Axial chest CT slice 104 of 130 (counted from the lowest slice); tube voltage 140 kVp, convolution kernel BONE; slices 2.50 mm thick, image width 305 mm.
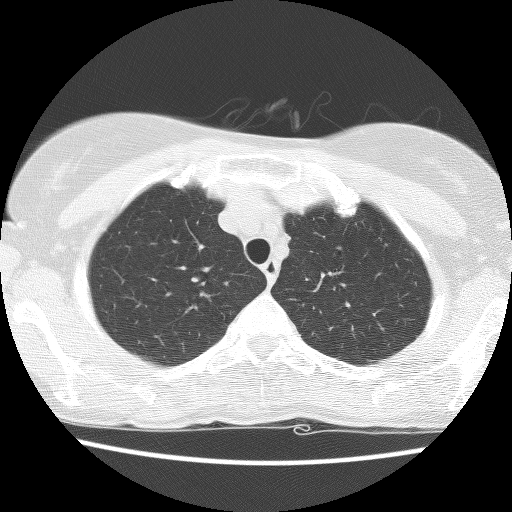
Pulmonary nodule, outlined by all four readers. Box on this slice left=191, top=277, right=199, bottom=282, the union of the readers' outlines on this slice; longest diameter on this slice 3.8–4.9 mm across the four outlines. The readers' ratings, as ranges where they differ, for the whole nodule: texture 5/5 (solid) from all four readers; margin 5/5 (circumscribed), all four readers agreeing; sphericity from 4/5 to 5/5 (round) across the four readers; calcification absent from all four readers; internal structure soft tissue, all four readers agreeing; subtlety 3–5/5 (the readers disagree); malignancy likelihood rated between 1 and 4 out of 5 by the four readers. Scale key (1–5): texture non-solid→solid, margin indistinct→circumscribed, sphericity linear→round, subtlety extremely subtle→obvious, malignancy likelihood highly unlikely→highly suspicious of cancer. Box edges are in pixels from the top-left corner of the image.